One axial slice (156 of 257, counting up from the lowest) of a chest CT acquired at 120 kVp with the STANDARD kernel; the image is 436 mm wide and the slice is 1.25 mm thick.
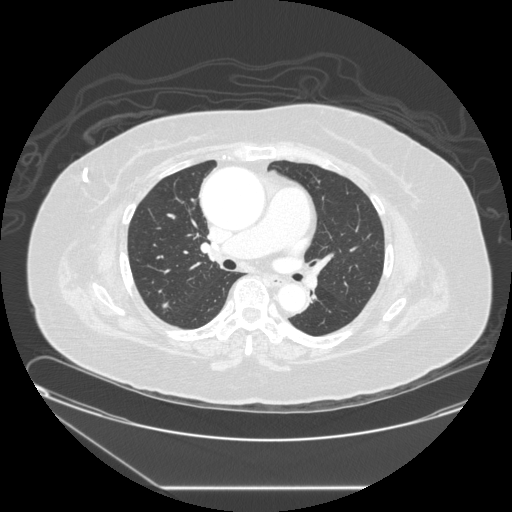
Pulmonary nodule, outlined by one of the four readers. Box on this slice left=163, top=303, right=168, bottom=310, that reader's outline on this slice; longest diameter on this slice 6.2 mm. Ratings by that reader, for the whole nodule: texture 5/5 (solid); margin 5/5 (circumscribed); sphericity 4/5; calcification absent; internal structure soft tissue; subtlety 2/5; malignancy likelihood 3/5. Scale key (1–5): texture non-solid→solid, margin indistinct→circumscribed, sphericity linear→round, subtlety extremely subtle→obvious, malignancy likelihood highly unlikely→highly suspicious of cancer. Box edges are in pixels from the top-left corner of the image.